One axial slice (164 of 310, counting up from the lowest) of a chest CT acquired at 120 kVp with the D kernel; the image is 329 mm wide and the slice is 1.00 mm thick.
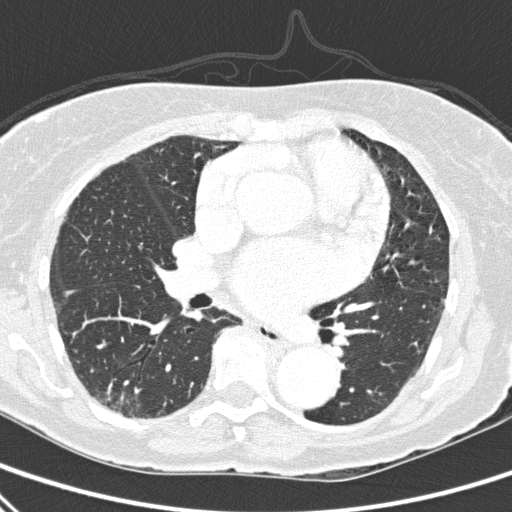
Pulmonary nodule at left=138, top=243, right=143, bottom=250 (box = the union of the readers' outlines on this slice), outlined by all four readers, two of them on this slice; median longest diameter on this slice 4.3 mm (readers' outlines 3.7–4.9 mm). Ratings, median across the readers with their spread, for the whole nodule: texture 5/5 (solid) from all four readers; margin 5/5 (circumscribed), all four readers agreeing; median sphericity 4/5 (readers ranged 3/5 (ovoid) to 5/5 (round)); calcification solid calcification from all four readers; internal structure soft tissue from all four readers; subtlety 5/5 from all four readers; malignancy likelihood 1/5, all four readers agreeing. Scale key (1–5): texture non-solid→solid, margin indistinct→circumscribed, sphericity linear→round, subtlety extremely subtle→obvious, malignancy likelihood highly unlikely→highly suspicious of cancer. Box edges are in pixels from the top-left corner of the image.